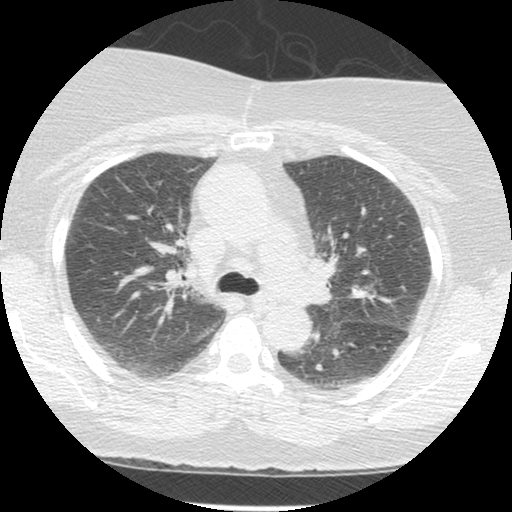
Axial chest CT slice 235 of 381 (counted from the lowest slice); 1.25 mm thick, image width 320 mm. No nodule 3 mm or larger was outlined here by any reader.
Acquired at 120 kVp and reconstructed with the STANDARD kernel.